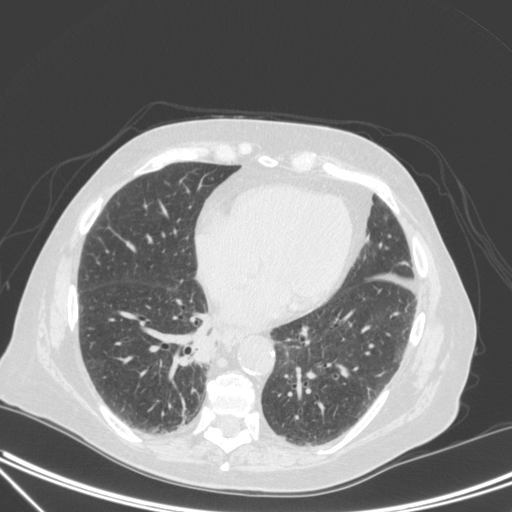
Axial slice 118 of 350 of a chest CT (slice 1 is the lowest), reconstructed with the C kernel at 120 kVp; 1.50 mm slice thickness and 371 mm image width.
Pulmonary nodule outlined by one of the four readers; box left=194, top=330, right=217, bottom=364 (that reader's outline on this slice); longest diameter on this slice 27.7 mm. Ratings by that reader, for the whole nodule: texture 5/5 (solid); margin 3/5; sphericity 3/5 (ovoid); calcification absent; internal structure soft tissue; subtlety 5/5; malignancy likelihood 4/5. Scale key (1–5): texture non-solid→solid, margin indistinct→circumscribed, sphericity linear→round, subtlety extremely subtle→obvious, malignancy likelihood highly unlikely→highly suspicious of cancer. Box edges are in pixels from the top-left corner of the image.